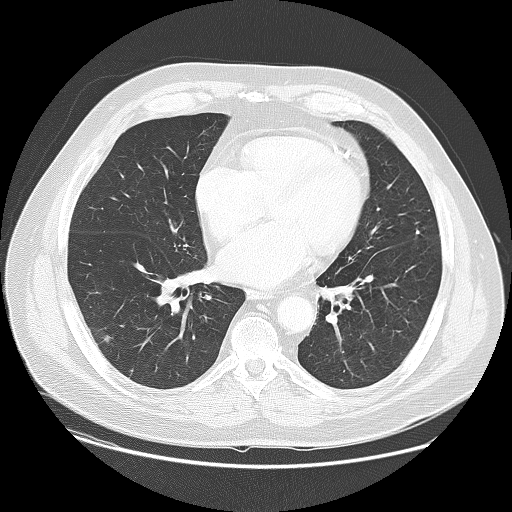
This is axial slice 59 of 133 (slice 1 is the lowest) of a chest CT; the image is 420 mm wide and the slice is 2.50 mm thick. Pulmonary nodule, outlined by all four readers. Box on this slice left=104, top=335, right=111, bottom=343, the union of the readers' outlines on this slice; longest diameter on this slice 6.2 mm on average over the four outlines (5.3–6.8 mm). The readers' prevailing ratings and who disagreed, for the whole nodule: texture 5/5 (solid), all four readers agreeing; most readers (three of four) put margin at 5/5 (circumscribed), others 4/5 (one); sphericity split among the readers: 3/5 (ovoid) (two), 4/5 (two); calcification absent from all four readers; internal structure soft tissue from all four readers; subtlety 5/5 by two of four readers; the rest gave 2/5 (one), 4/5 (one); malignancy likelihood 3/5 by three of four readers; the rest gave 2/5 (one). Scale key (1–5): texture non-solid→solid, margin indistinct→circumscribed, sphericity linear→round, subtlety extremely subtle→obvious, malignancy likelihood highly unlikely→highly suspicious of cancer. Box edges are in pixels from the top-left corner of the image.
Acquired at 120 kVp and reconstructed with the LUNG kernel.